One axial slice (305 of 375, counting up from the lowest) of a chest CT acquired at 120 kVp with the STANDARD kernel; the image is 320 mm wide and the slice is 1.25 mm thick.
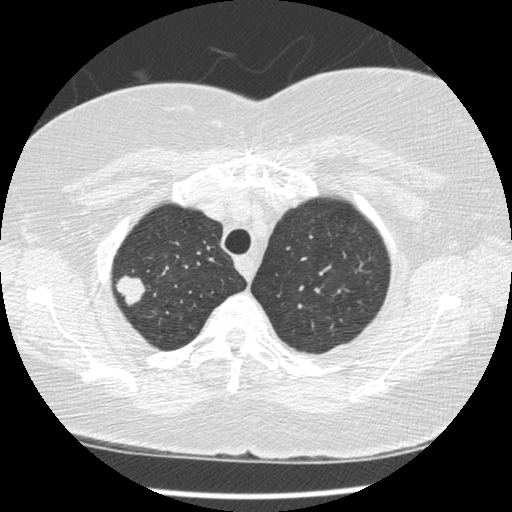
Pulmonary nodule, outlined by all four readers. Box on this slice left=115, top=274, right=146, bottom=307, the union of the readers' outlines on this slice; longest diameter on this slice 19.1–21.3 mm across the four outlines. The readers' ratings, as ranges where they differ, for the whole nodule: texture from 4/5 to 5/5 (solid) across the four readers; margin from 3/5 to 5/5 (circumscribed) across the four readers; sphericity from 2/5 to 5/5 (round) across the four readers; calcification absent, all four readers agreeing; internal structure soft tissue from all four readers; subtlety 5/5 from all four readers; malignancy likelihood rated between 3 and 5 out of 5 by the four readers. Scale key (1–5): texture non-solid→solid, margin indistinct→circumscribed, sphericity linear→round, subtlety extremely subtle→obvious, malignancy likelihood highly unlikely→highly suspicious of cancer. Box edges are in pixels from the top-left corner of the image.